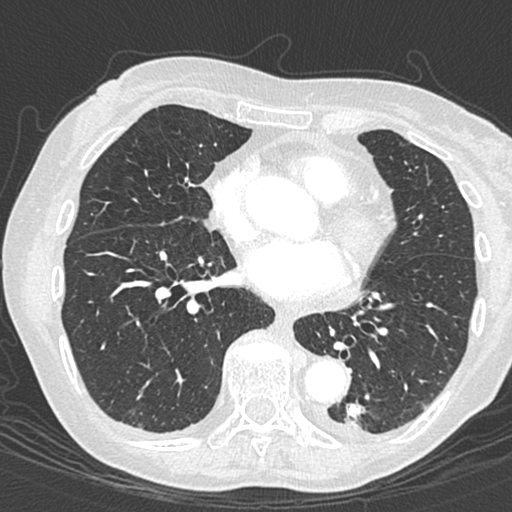
This is axial slice 145 of 301 (slice 1 is the lowest) of a chest CT; the image is 280 mm wide and the slice is 1.00 mm thick. Pulmonary nodule outlined by three of the four readers; box left=346, top=403, right=366, bottom=420 (the union of the readers' outlines on this slice); longest diameter on this slice 8.7 mm on average over the three outlines (6.4–11.2 mm). The readers' prevailing ratings and who disagreed, for the whole nodule: texture 5/5 (solid), all three readers agreeing; most readers (two of three) put margin at 5/5 (circumscribed), others 3/5 (one); sphericity split among the readers: 3/5 (ovoid) (one), 4/5 (one), 5/5 (round) (one); calcification solid calcification by two of three readers, central calcification (one); internal structure soft tissue from all three readers; most readers (two of three) put subtlety at 5/5, others 4/5 (one); malignancy likelihood 1/5, all three readers agreeing. Scale key (1–5): texture non-solid→solid, margin indistinct→circumscribed, sphericity linear→round, subtlety extremely subtle→obvious, malignancy likelihood highly unlikely→highly suspicious of cancer. Box edges are in pixels from the top-left corner of the image.
Tube voltage 120 kVp; convolution kernel B45f.